Axial chest CT slice 157 of 241 (counted from the lowest slice); tube voltage 120 kVp, convolution kernel STANDARD; slices 1.25 mm thick, image width 350 mm.
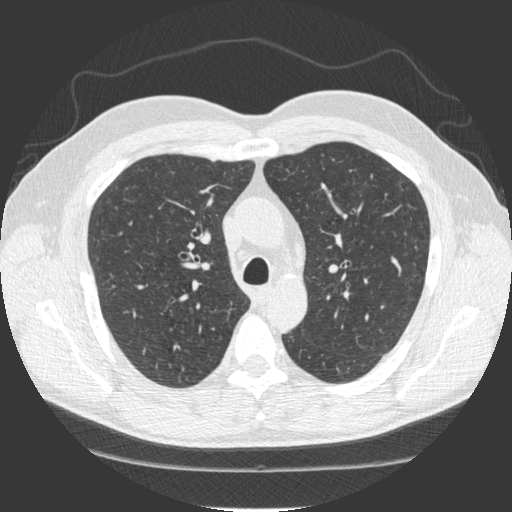
The readers outlined no nodule of 3 mm or more on this slice.